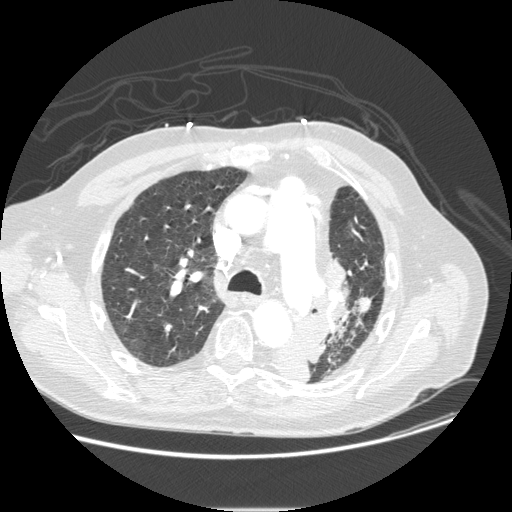
Axial slice 165 of 232 of a chest CT (slice 1 is the lowest), reconstructed with the STANDARD kernel at 120 kVp; 1.25 mm slice thickness and 400 mm image width.
Pulmonary nodule, outlined by all four readers. Box on this slice left=352, top=297, right=371, bottom=317, the union of the readers' outlines on this slice; median longest diameter on this slice 16.1 mm (readers' outlines 13.4–17.3 mm). Median ratings and the readers' spread, for the whole nodule: texture 5/5 (solid), all four readers agreeing; median margin 4.5/5 (readers ranged 4/5 to 5/5 (circumscribed)); sphericity 3/5 (ovoid), all four readers agreeing; calcification absent from all four readers; internal structure soft tissue from all four readers; median subtlety 4.5/5 (readers ranged 4–5); malignancy likelihood 3.5/5 at the median of four readers, spread 2–5. Scale key (1–5): texture non-solid→solid, margin indistinct→circumscribed, sphericity linear→round, subtlety extremely subtle→obvious, malignancy likelihood highly unlikely→highly suspicious of cancer. Box edges are in pixels from the top-left corner of the image.